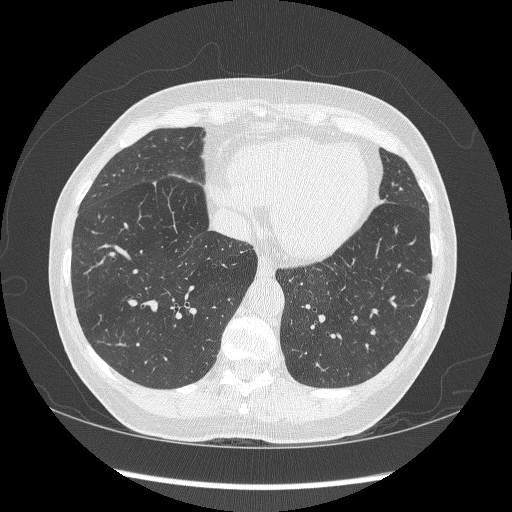
Axial slice 106 of 268 of a chest CT (slice 1 is the lowest), reconstructed with the BONE kernel at 120 kVp; 1.25 mm slice thickness and 360 mm image width.
Pulmonary nodule outlined by all four readers, three of them on this slice; box left=425, top=274, right=431, bottom=280 (the union of the readers' outlines on this slice); longest diameter on this slice 5.0 mm on average over the three outlines (4.7–5.1 mm). The readers' prevailing ratings and who disagreed, for the whole nodule: texture 5/5 (solid) by three of four readers; the rest gave 4/5 (one); margin split among the readers: 4/5 (two), 5/5 (circumscribed) (two); sphericity 4/5 by three of four readers; the rest gave 3/5 (ovoid) (one); calcification absent from all four readers; internal structure soft tissue, all four readers agreeing; subtlety 4/5 by two of four readers; the rest gave 3/5 (one), 5/5 (one); malignancy likelihood 3/5 by three of four readers; the rest gave 2/5 (one). Scale key (1–5): texture non-solid→solid, margin indistinct→circumscribed, sphericity linear→round, subtlety extremely subtle→obvious, malignancy likelihood highly unlikely→highly suspicious of cancer. Box edges are in pixels from the top-left corner of the image.